Axial slice 57 of 145 of a chest CT (slice 1 is the lowest), reconstructed with the STANDARD kernel at 120 kVp; 2.50 mm slice thickness and 320 mm image width.
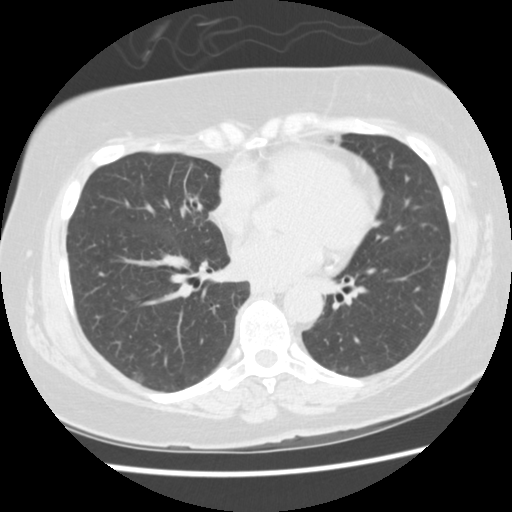
Pulmonary nodule at left=133, top=373, right=145, bottom=383 (box = that reader's outline on this slice), outlined by one of the four readers; longest diameter on this slice 8.1 mm. Ratings by that reader, for the whole nodule: texture 1/5 (non-solid); margin 3/5; sphericity 3/5 (ovoid); calcification absent; internal structure soft tissue; subtlety 5/5; malignancy likelihood 2/5. Scale key (1–5): texture non-solid→solid, margin indistinct→circumscribed, sphericity linear→round, subtlety extremely subtle→obvious, malignancy likelihood highly unlikely→highly suspicious of cancer. Box edges are in pixels from the top-left corner of the image.